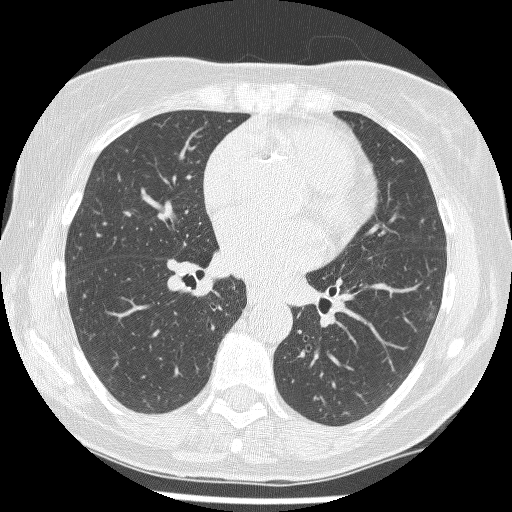
One axial slice (122 of 241, counting up from the lowest) of a chest CT acquired at 120 kVp with the BONE kernel; the image is 302 mm wide and the slice is 1.25 mm thick.
Pulmonary nodule at left=417, top=299, right=438, bottom=323 (box = the union of the readers' outlines on this slice), outlined by three of the four readers; longest diameter on this slice 12.2–14.4 mm across the three outlines. The readers' ratings, as ranges where they differ, for the whole nodule: texture from 1/5 (non-solid) to 2/5 across the three readers; margin from 1/5 (indistinct) to 3/5 across the three readers; sphericity from 3/5 (ovoid) to 4/5 across the three readers; calcification absent from all three readers; internal structure soft tissue, all three readers agreeing; subtlety from 2/5 to 4/5 across the three readers; malignancy likelihood rated between 3 and 4 out of 5 by the three readers. Scale key (1–5): texture non-solid→solid, margin indistinct→circumscribed, sphericity linear→round, subtlety extremely subtle→obvious, malignancy likelihood highly unlikely→highly suspicious of cancer. Box edges are in pixels from the top-left corner of the image.